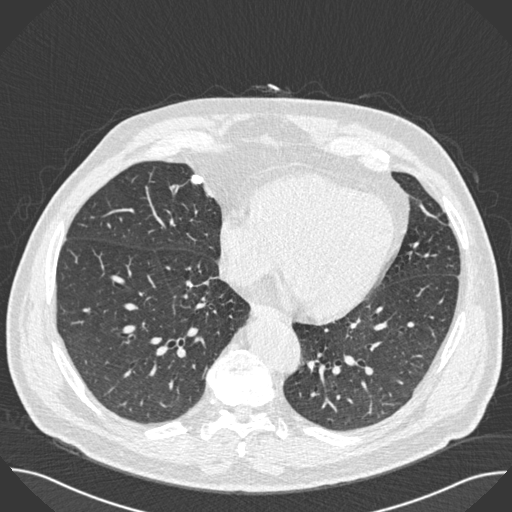
Slice 216/493 of a chest CT, counting up from the lowest; image width 390 mm, slice thickness 0.75 mm. Pulmonary nodule outlined by all four readers; box left=191, top=174, right=204, bottom=185 (the union of the readers' outlines on this slice); longest diameter on this slice 9.7 mm on average over the four outlines (9.2–10.4 mm). The readers' prevailing ratings and who disagreed, for the whole nodule: texture 5/5 (solid), all four readers agreeing; margin 5/5 (circumscribed) from all four readers; most readers (three of four) put sphericity at 4/5, others 3/5 (ovoid) (one); calcification solid calcification by three of four readers, central calcification (one); internal structure soft tissue from all four readers; subtlety split among the readers: 4/5 (two), 5/5 (two); malignancy likelihood 1/5, all four readers agreeing. Scale key (1–5): texture non-solid→solid, margin indistinct→circumscribed, sphericity linear→round, subtlety extremely subtle→obvious, malignancy likelihood highly unlikely→highly suspicious of cancer. Box edges are in pixels from the top-left corner of the image.
Acquired at 120 kVp and reconstructed with the B30f kernel.